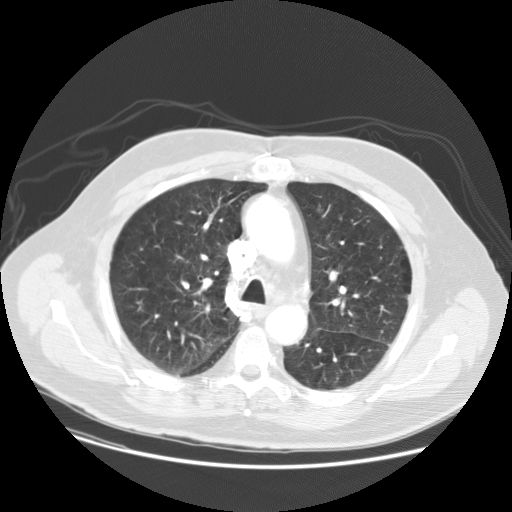
One axial slice (98 of 133, counting up from the lowest) of a chest CT acquired at 120 kVp with the STANDARD kernel; the image is 400 mm wide and the slice is 2.50 mm thick.
No nodule of 3 mm or larger was outlined by any of the four readers on this slice.